One axial slice (298 of 417, counting up from the lowest) of a chest CT acquired at 120 kVp with the STANDARD kernel; the image is 360 mm wide and the slice is 1.25 mm thick.
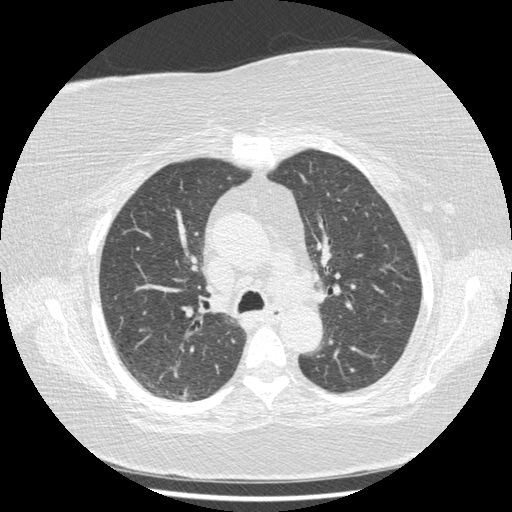
Pulmonary nodule outlined by all four readers, two of them on this slice; box left=178, top=394, right=189, bottom=400 (the union of the readers' outlines on this slice); longest diameter on this slice 6.5 mm on average over the two outlines (4.5–8.5 mm). Ratings, by the readers' most common answer with dissent counted, for the whole nodule: texture 5/5 (solid), all four readers agreeing; margin 5/5 (circumscribed) by three of four readers; the rest gave 4/5 (one); sphericity 5/5 (round) by two of four readers; the rest gave 3/5 (ovoid) (one), 4/5 (one); calcification absent from all four readers; internal structure soft tissue, all four readers agreeing; subtlety 5/5 by two of four readers; the rest gave 3/5 (one), 4/5 (one); malignancy likelihood 4/5 by two of four readers; the rest gave 2/5 (one), 3/5 (one). Scale key (1–5): texture non-solid→solid, margin indistinct→circumscribed, sphericity linear→round, subtlety extremely subtle→obvious, malignancy likelihood highly unlikely→highly suspicious of cancer. Box edges are in pixels from the top-left corner of the image.